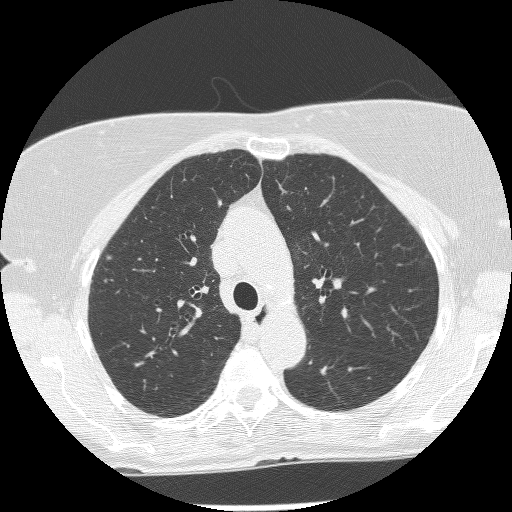
Slice 176/239 of a chest CT, counting up from the lowest; image width 300 mm, slice thickness 1.25 mm. Pulmonary nodule, outlined by one of the four readers. Box on this slice left=104, top=255, right=112, bottom=260, that reader's outline on this slice; longest diameter on this slice 5.0 mm. Ratings by that reader, for the whole nodule: texture 5/5 (solid); margin 5/5 (circumscribed); sphericity 4/5; calcification absent; internal structure soft tissue; subtlety 3/5; malignancy likelihood 3/5. Scale key (1–5): texture non-solid→solid, margin indistinct→circumscribed, sphericity linear→round, subtlety extremely subtle→obvious, malignancy likelihood highly unlikely→highly suspicious of cancer. Box edges are in pixels from the top-left corner of the image.
Acquired at 120 kVp and reconstructed with the BONE kernel.